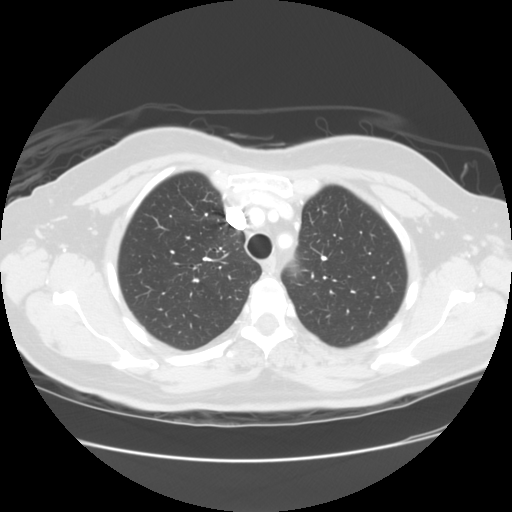
Axial chest CT slice 96 of 119 (counted from the lowest slice); tube voltage 120 kVp, convolution kernel STANDARD; slices 2.50 mm thick, image width 360 mm.
The readers outlined no nodule of 3 mm or more on this slice.